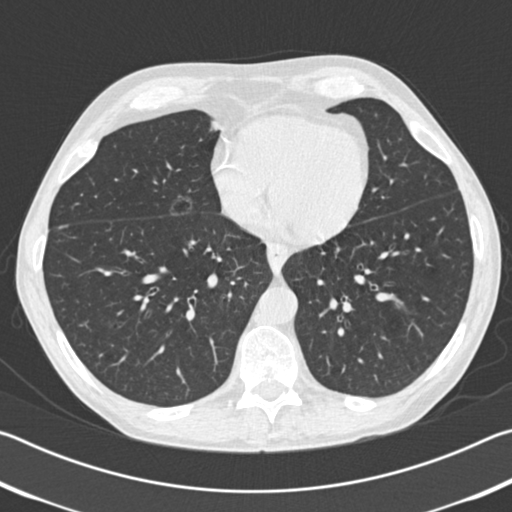
Axial slice 68 of 192 of a chest CT (slice 1 is the lowest), reconstructed with the B30f kernel at 120 kVp; 2.00 mm slice thickness and 340 mm image width.
Pulmonary nodule, outlined by one of the four readers. Box on this slice left=169, top=195, right=193, bottom=214, that reader's outline on this slice; longest diameter on this slice 17.3 mm. That reader's ratings, for the whole nodule: texture 1/5 (non-solid); margin 2/5; sphericity 4/5; calcification absent; internal structure soft tissue; subtlety 2/5; malignancy likelihood 2/5. Scale key (1–5): texture non-solid→solid, margin indistinct→circumscribed, sphericity linear→round, subtlety extremely subtle→obvious, malignancy likelihood highly unlikely→highly suspicious of cancer. Box edges are in pixels from the top-left corner of the image.